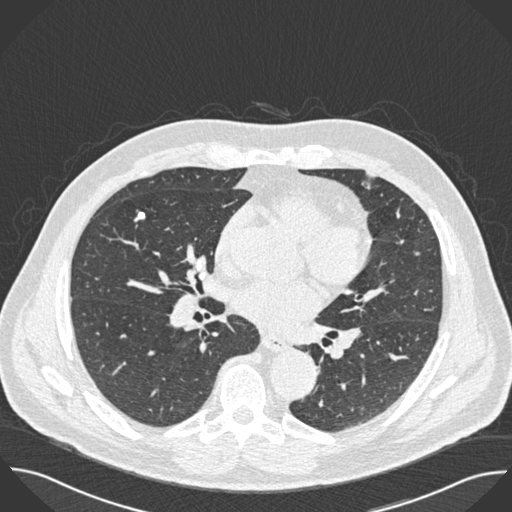
Axial chest CT slice 267 of 493 (counted from the lowest slice); tube voltage 120 kVp, convolution kernel B30f; slices 0.75 mm thick, image width 390 mm.
Pulmonary nodule outlined by all four readers; box left=134, top=211, right=146, bottom=222 (the union of the readers' outlines on this slice); median longest diameter on this slice 10.3 mm (readers' outlines 5.5–10.6 mm). Ratings, median across the readers with their spread, for the whole nodule: texture 5/5 (solid) from all four readers; margin 4.5/5 at the median of four readers, spread 3/5 to 5/5 (circumscribed); median sphericity 3.5/5 (readers ranged 3/5 (ovoid) to 5/5 (round)); calcification solid calcification from all four readers; internal structure soft tissue, all four readers agreeing; median subtlety 5/5 (readers ranged 4–5); malignancy likelihood 1/5 from all four readers. Scale key (1–5): texture non-solid→solid, margin indistinct→circumscribed, sphericity linear→round, subtlety extremely subtle→obvious, malignancy likelihood highly unlikely→highly suspicious of cancer. Box edges are in pixels from the top-left corner of the image.